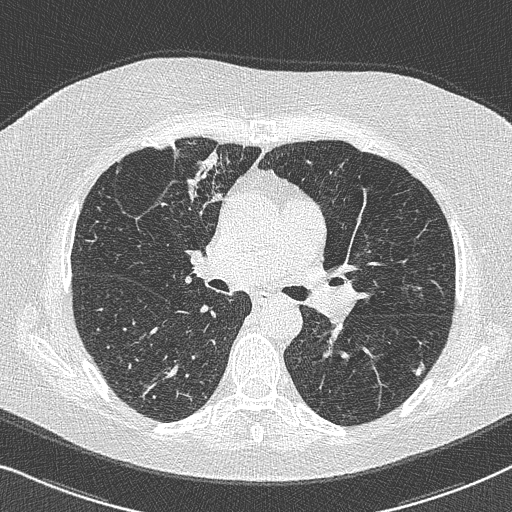
One axial slice (453 of 733, counting up from the lowest) of a chest CT acquired at 120 kVp with the B50f kernel; the image is 326 mm wide and the slice is 0.60 mm thick.
Pulmonary nodule, outlined by all four readers. Box on this slice left=411, top=361, right=426, bottom=377, the union of the readers' outlines on this slice; longest diameter on this slice 10.3 mm across the four outlines. Ratings across the readers, for the whole nodule: texture 5/5 (solid) from all four readers; margin from 3/5 to 5/5 (circumscribed) across the four readers; sphericity from 3/5 (ovoid) to 5/5 (round) across the four readers; calcification absent, all four readers agreeing; internal structure soft tissue, all four readers agreeing; subtlety from 4/5 to 5/5 across the four readers; malignancy likelihood from 3/5 to 4/5 across the four readers. Scale key (1–5): texture non-solid→solid, margin indistinct→circumscribed, sphericity linear→round, subtlety extremely subtle→obvious, malignancy likelihood highly unlikely→highly suspicious of cancer. Box edges are in pixels from the top-left corner of the image.